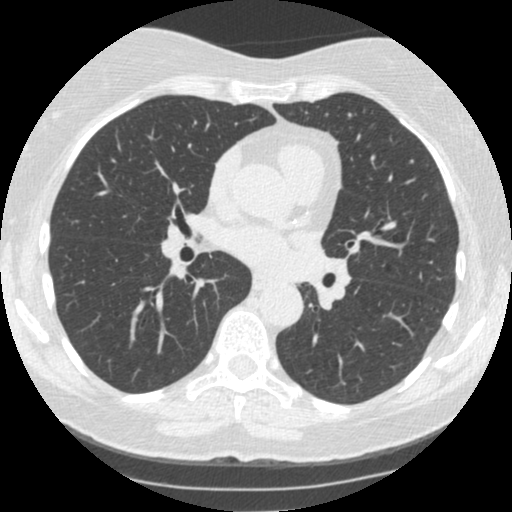
Axial chest CT slice 241 of 481 (counted from the lowest slice); tube voltage 120 kVp, convolution kernel STANDARD; slices 1.25 mm thick, image width 300 mm.
No nodule of 3 mm or larger was outlined by any of the four readers on this slice.